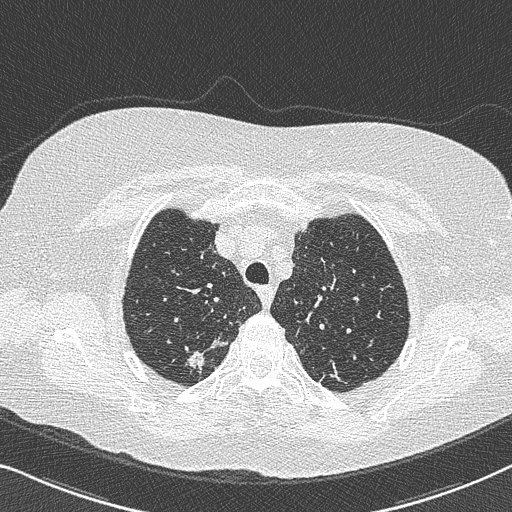
Axial slice 593 of 733 of a chest CT (slice 1 is the lowest), reconstructed with the B50f kernel at 120 kVp; 0.60 mm slice thickness and 326 mm image width.
Pulmonary nodule outlined by all four readers; box left=185, top=336, right=228, bottom=371 (the union of the readers' outlines on this slice); longest diameter on this slice 16.4 mm on average over the four outlines (11.1–29.5 mm). The readers' prevailing ratings and who disagreed, for the whole nodule: most readers (three of four) put texture at 5/5 (solid), others 4/5 (one); margin 3/5 by two of four readers; the rest gave 1/5 (indistinct) (one), 4/5 (one); sphericity 3/5 (ovoid) by two of four readers; the rest gave 2/5 (one), 5/5 (round) (one); calcification absent, all four readers agreeing; internal structure soft tissue, all four readers agreeing; subtlety 5/5 by three of four readers; the rest gave 4/5 (one); malignancy likelihood 4/5 by three of four readers; the rest gave 5/5 (one). Scale key (1–5): texture non-solid→solid, margin indistinct→circumscribed, sphericity linear→round, subtlety extremely subtle→obvious, malignancy likelihood highly unlikely→highly suspicious of cancer. Box edges are in pixels from the top-left corner of the image.